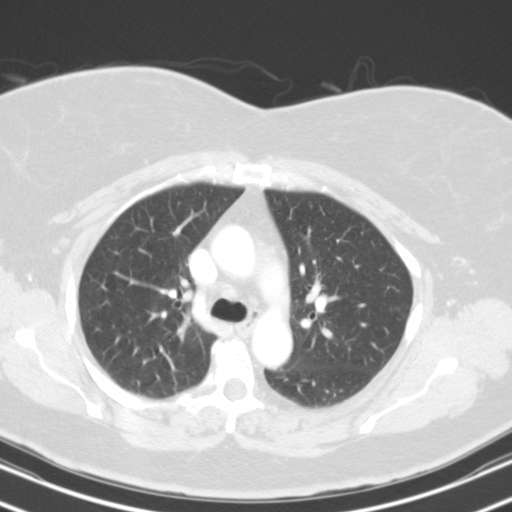
One axial slice (91 of 124, counting up from the lowest) of a chest CT acquired at 130 kVp with the B31s kernel; the image is 336 mm wide and the slice is 3.00 mm thick.
None of the four readers outlined a nodule of 3 mm or more on this slice.